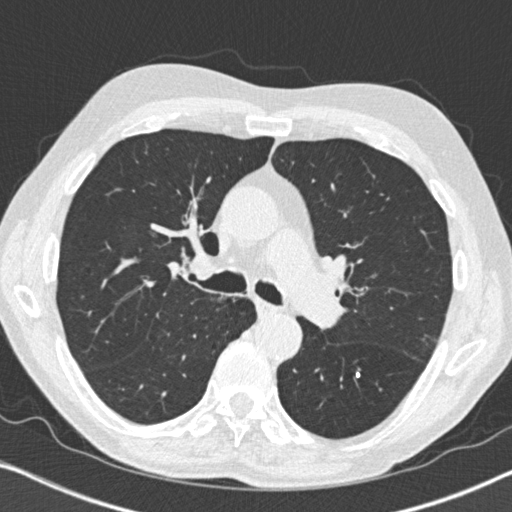
Slice 492/764 of a chest CT, counting up from the lowest; image width 331 mm, slice thickness 1.00 mm. Pulmonary nodule at left=355, top=372, right=361, bottom=378 (box = the union of the readers' outlines on this slice), outlined by two of the four readers; longest diameter on this slice 4.4 mm on average over the two outlines (4.1–4.7 mm). Ratings, by the readers' most common answer with dissent counted, for the whole nodule: texture 5/5 (solid) from both readers; margin 5/5 (circumscribed) from both readers; sphericity split among the readers: 4/5 (one), 5/5 (round) (one); calcification solid calcification, both readers agreeing; internal structure soft tissue from both readers; subtlety 5/5, both readers agreeing; malignancy likelihood 1/5 from both readers. Scale key (1–5): texture non-solid→solid, margin indistinct→circumscribed, sphericity linear→round, subtlety extremely subtle→obvious, malignancy likelihood highly unlikely→highly suspicious of cancer. Box edges are in pixels from the top-left corner of the image.
Scan settings: 120 kVp, B31f reconstruction kernel.